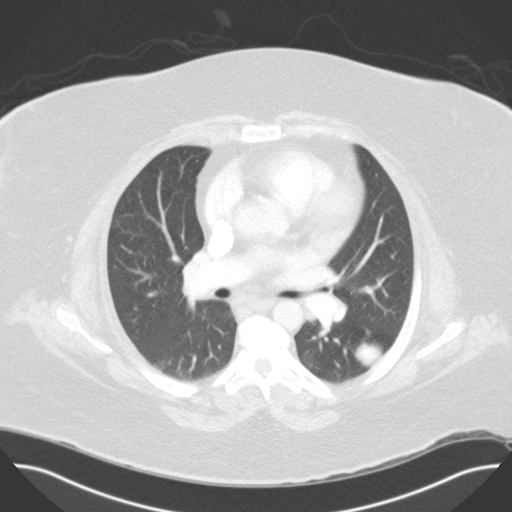
Chest CT, axial plane, 120 kVp, kernel B31f. Slice 80/117 from the bottom of the scan; thickness 3.00 mm; image width 399 mm.
Pulmonary nodule, outlined by two of the four readers. Box on this slice left=355, top=342, right=383, bottom=366, the union of the readers' outlines on this slice; the two outlines give a longest diameter on this slice between 21.0 and 22.8 mm. Ratings across the readers, for the whole nodule: texture 5/5 (solid), both readers agreeing; margin 5/5 (circumscribed), both readers agreeing; sphericity 5/5 (round) from both readers; calcification split among the readers: laminated calcification (one), absent (one); internal structure soft tissue, both readers agreeing; subtlety 5/5 from both readers; malignancy likelihood from 2/5 to 3/5 across the two readers. Scale key (1–5): texture non-solid→solid, margin indistinct→circumscribed, sphericity linear→round, subtlety extremely subtle→obvious, malignancy likelihood highly unlikely→highly suspicious of cancer. Box edges are in pixels from the top-left corner of the image.